Axial chest CT slice 135 of 150 (counted from the lowest slice); tube voltage 120 kVp, convolution kernel STANDARD; slices 2.50 mm thick, image width 420 mm.
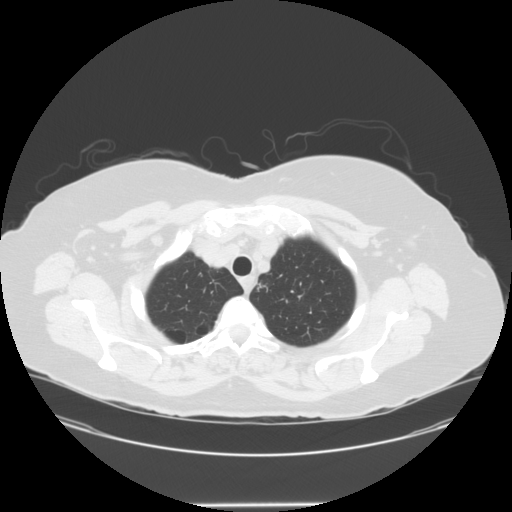
Pulmonary nodule at left=207, top=264, right=213, bottom=270 (box = the union of the readers' outlines on this slice), outlined by two of the four readers; median longest diameter on this slice 6.2 mm (readers' outlines 5.9–6.4 mm). Ratings, median across the readers with their spread, for the whole nodule: texture 5/5 (solid) from both readers; margin 5/5 (circumscribed) from both readers; sphericity 5/5 (round) from both readers; calcification solid calcification from both readers; internal structure soft tissue from both readers; subtlety 5/5 from both readers; malignancy likelihood 1/5 from both readers. Scale key (1–5): texture non-solid→solid, margin indistinct→circumscribed, sphericity linear→round, subtlety extremely subtle→obvious, malignancy likelihood highly unlikely→highly suspicious of cancer. Box edges are in pixels from the top-left corner of the image.